Axial slice 186 of 258 of a chest CT (slice 1 is the lowest), reconstructed with the STANDARD kernel at 120 kVp; 2.50 mm slice thickness and 340 mm image width.
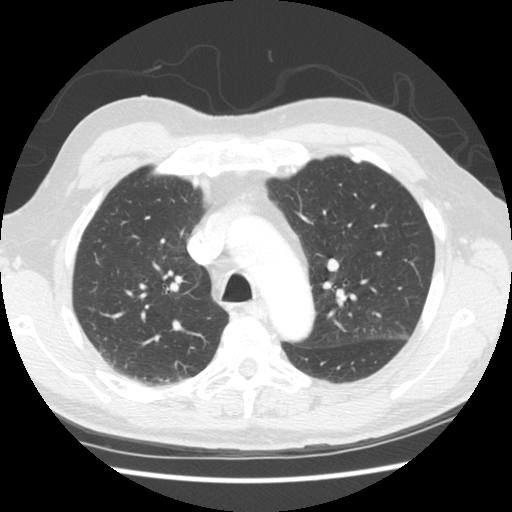
Pulmonary nodule, outlined by one of the four readers. Box on this slice left=351, top=157, right=360, bottom=163, that reader's outline on this slice; longest diameter on this slice 6.8 mm. Ratings by that reader, for the whole nodule: texture 5/5 (solid); margin 5/5 (circumscribed); sphericity 4/5; calcification solid calcification; internal structure soft tissue; subtlety 5/5; malignancy likelihood 1/5. Scale key (1–5): texture non-solid→solid, margin indistinct→circumscribed, sphericity linear→round, subtlety extremely subtle→obvious, malignancy likelihood highly unlikely→highly suspicious of cancer. Box edges are in pixels from the top-left corner of the image.